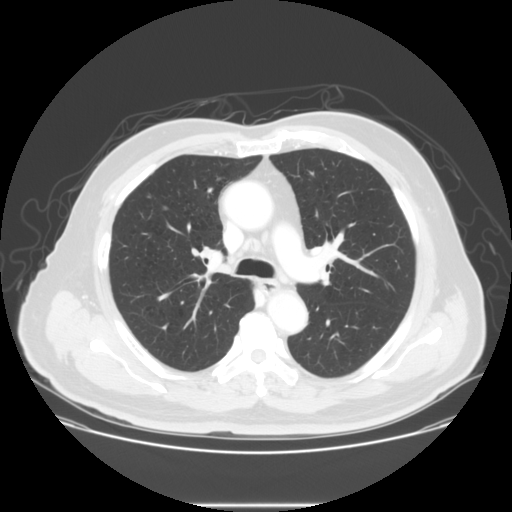
This is axial slice 95 of 133 (slice 1 is the lowest) of a chest CT; the image is 400 mm wide and the slice is 2.50 mm thick. Pulmonary nodule at left=162, top=206, right=168, bottom=211 (box = the union of the readers' outlines on this slice), outlined by three of the four readers, two of them on this slice; median longest diameter on this slice 4.6 mm (readers' outlines 4.2–5.0 mm). Median ratings and the readers' spread, for the whole nodule: texture 5/5 (solid), all three readers agreeing; median margin 4/5 (readers ranged 4/5 to 5/5 (circumscribed)); sphericity 5/5 (round) at the median of three readers, spread 3/5 (ovoid) to 5/5 (round); calcification absent from all three readers; internal structure soft tissue from all three readers; median subtlety 3/5 (readers ranged 3–4); malignancy likelihood 3/5 at the median of three readers, spread 2–3. Scale key (1–5): texture non-solid→solid, margin indistinct→circumscribed, sphericity linear→round, subtlety extremely subtle→obvious, malignancy likelihood highly unlikely→highly suspicious of cancer. Box edges are in pixels from the top-left corner of the image.
Tube voltage 140 kVp; convolution kernel STANDARD.